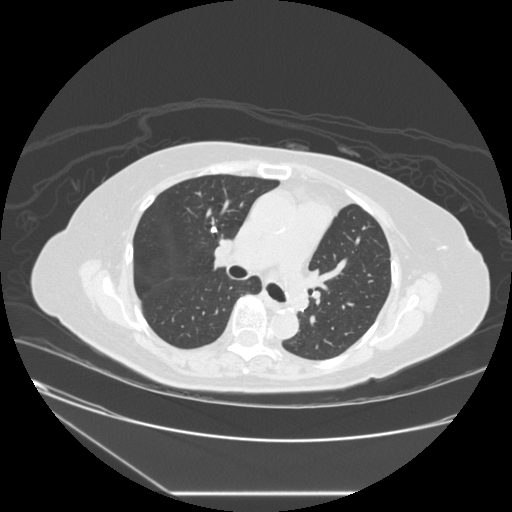
One axial slice (162 of 241, counting up from the lowest) of a chest CT acquired at 120 kVp with the STANDARD kernel; the image is 396 mm wide and the slice is 1.25 mm thick.
Pulmonary nodule at left=210, top=226, right=217, bottom=234 (box = the union of the readers' outlines on this slice), outlined by three of the four readers; median longest diameter on this slice 5.9 mm (readers' outlines 5.2–6.7 mm). Median ratings and the readers' spread, for the whole nodule: texture 5/5 (solid) from all three readers; margin 5/5 (circumscribed) from all three readers; median sphericity 3/5 (ovoid) (readers ranged 3/5 (ovoid) to 5/5 (round)); calcification: solid calcification (two), central calcification (one); internal structure soft tissue, all three readers agreeing; median subtlety 5/5 (readers ranged 4–5); malignancy likelihood 1/5 from all three readers. Scale key (1–5): texture non-solid→solid, margin indistinct→circumscribed, sphericity linear→round, subtlety extremely subtle→obvious, malignancy likelihood highly unlikely→highly suspicious of cancer. Box edges are in pixels from the top-left corner of the image.